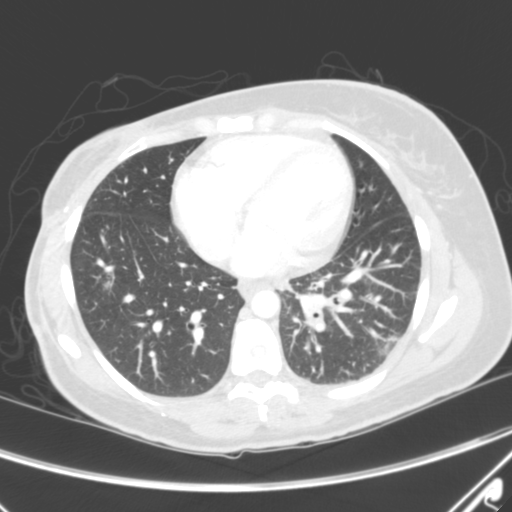
Slice 108/263 of a chest CT, counting up from the lowest; image width 340 mm, slice thickness 2.00 mm. None of the four readers outlined a nodule of 3 mm or more on this slice.
Tube voltage 120 kVp; convolution kernel B.